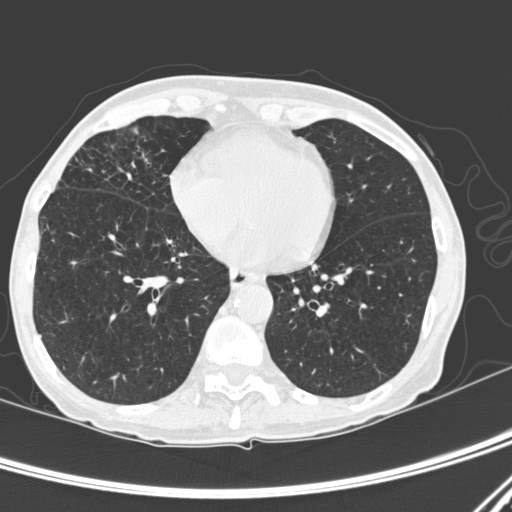
Chest CT, axial plane, 120 kVp, kernel D. Slice 113/300 from the bottom of the scan; thickness 1.00 mm; image width 311 mm.
No nodule of 3 mm or larger was outlined by any of the four readers on this slice.